Chest CT, axial plane, 120 kVp, kernel BONE. Slice 200/250 from the bottom of the scan; thickness 1.25 mm; image width 335 mm.
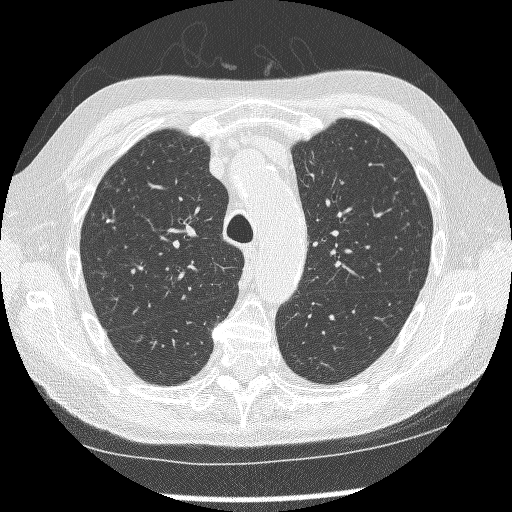
Pulmonary nodule at left=105, top=218, right=111, bottom=224 (box = the union of the readers' outlines on this slice), outlined by all four readers; longest diameter on this slice 3.5 mm on average over the four outlines (2.8–4.1 mm). The readers' prevailing ratings and who disagreed, for the whole nodule: texture 5/5 (solid) from all four readers; margin 5/5 (circumscribed) from all four readers; most readers (three of four) put sphericity at 3/5 (ovoid), others 4/5 (one); calcification solid calcification from all four readers; internal structure soft tissue from all four readers; subtlety split among the readers: 2/5 (one), 3/5 (one), 4/5 (one), 5/5 (one); malignancy likelihood 1/5, all four readers agreeing. Scale key (1–5): texture non-solid→solid, margin indistinct→circumscribed, sphericity linear→round, subtlety extremely subtle→obvious, malignancy likelihood highly unlikely→highly suspicious of cancer. Box edges are in pixels from the top-left corner of the image.